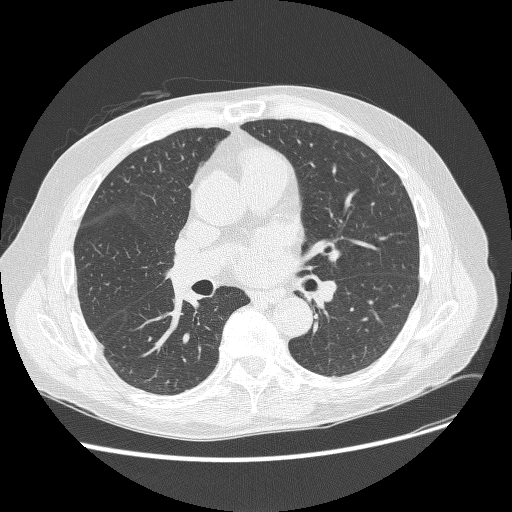
Chest CT, axial plane, 120 kVp, kernel BONE. Slice 152/268 from the bottom of the scan; thickness 1.25 mm; image width 380 mm.
No nodule of 3 mm or larger was outlined by any of the four readers on this slice.